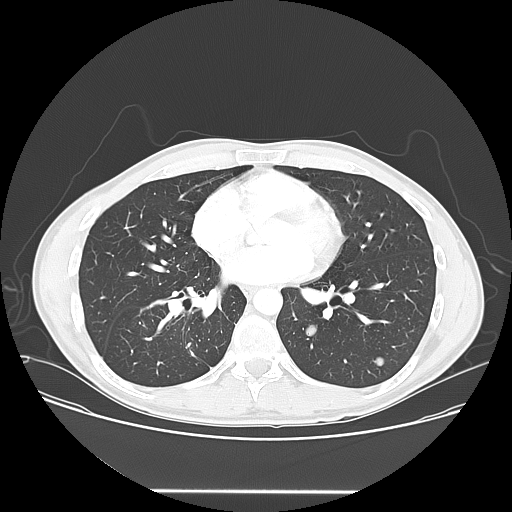
Axial chest CT slice 74 of 150 (counted from the lowest slice); 2.50 mm thick, image width 400 mm. Two pulmonary nodules are outlined on this slice; from the image's left to its right: (1) Pulmonary nodule at left=304, top=325, right=318, bottom=337 (box = the union of the readers' outlines on this slice), outlined by all four readers; longest diameter on this slice 10.7 mm on average over the four outlines (9.8–11.6 mm). The readers' prevailing ratings and who disagreed, for the whole nodule: texture 5/5 (solid) by three of four readers; the rest gave 4/5 (one); margin split among the readers: 4/5 (two), 5/5 (circumscribed) (two); sphericity 4/5 by two of four readers; the rest gave 3/5 (ovoid) (one), 5/5 (round) (one); calcification absent, all four readers agreeing; internal structure soft tissue, all four readers agreeing; most readers (three of four) put subtlety at 5/5, others 3/5 (one); malignancy likelihood split among the readers: 2/5 (one), 3/5 (one), 4/5 (one), 5/5 (one). (2) Pulmonary nodule, outlined by all four readers. Box on this slice left=373, top=356, right=385, bottom=367, the union of the readers' outlines on this slice; the four outlines give a longest diameter on this slice between 7.7 and 9.1 mm. Ratings across the readers, for the whole nodule: texture 5/5 (solid), all four readers agreeing; margin 5/5 (circumscribed), all four readers agreeing; sphericity from 4/5 to 5/5 (round) across the four readers; calcification: absent (three), solid calcification (one); internal structure soft tissue from all four readers; subtlety 4–5/5 (the readers disagree); malignancy likelihood 1–4/5 (the readers disagree). Scale key (1–5): texture non-solid→solid, margin indistinct→circumscribed, sphericity linear→round, subtlety extremely subtle→obvious, malignancy likelihood highly unlikely→highly suspicious of cancer. Box edges are in pixels from the top-left corner of the image.
Acquired at 120 kVp and reconstructed with the LUNG kernel.